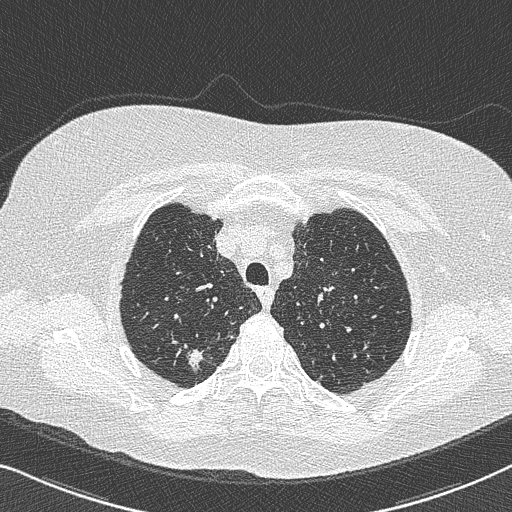
Axial chest CT slice 589 of 733 (counted from the lowest slice); tube voltage 120 kVp, convolution kernel B50f; slices 0.60 mm thick, image width 326 mm.
Pulmonary nodule outlined by all four readers; box left=184, top=347, right=205, bottom=375 (the union of the readers' outlines on this slice); longest diameter on this slice 15.0 mm on average over the four outlines (13.4–18.0 mm). Ratings, by the readers' most common answer with dissent counted, for the whole nodule: texture 5/5 (solid) by three of four readers; the rest gave 4/5 (one); margin 3/5 by two of four readers; the rest gave 1/5 (indistinct) (one), 4/5 (one); sphericity 3/5 (ovoid) by two of four readers; the rest gave 2/5 (one), 5/5 (round) (one); calcification absent, all four readers agreeing; internal structure soft tissue, all four readers agreeing; most readers (three of four) put subtlety at 5/5, others 4/5 (one); malignancy likelihood 4/5 by three of four readers; the rest gave 5/5 (one). Scale key (1–5): texture non-solid→solid, margin indistinct→circumscribed, sphericity linear→round, subtlety extremely subtle→obvious, malignancy likelihood highly unlikely→highly suspicious of cancer. Box edges are in pixels from the top-left corner of the image.